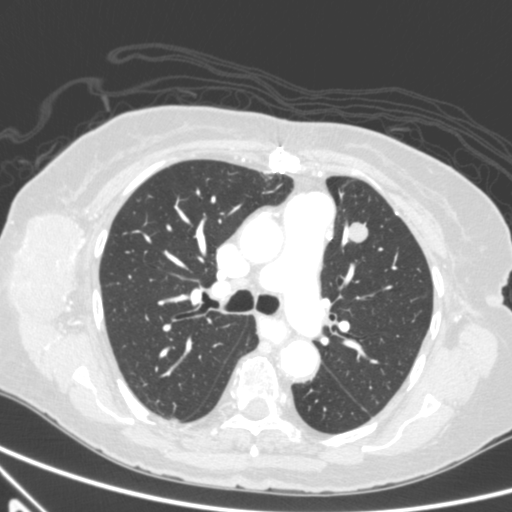
Axial chest CT slice 367 of 590 (counted from the lowest slice); tube voltage 120 kVp, convolution kernel B; slices 0.90 mm thick, image width 321 mm.
Pulmonary nodule outlined by all four readers; box left=347, top=221, right=369, bottom=243 (the union of the readers' outlines on this slice); the four outlines give a longest diameter on this slice between 14.3 and 14.7 mm. Ratings across the readers, for the whole nodule: texture 5/5 (solid), all four readers agreeing; margin from 3/5 to 5/5 (circumscribed) across the four readers; sphericity from 3/5 (ovoid) to 4/5 across the four readers; calcification absent from all four readers; internal structure soft tissue from all four readers; subtlety rated between 4 and 5 out of 5 by the four readers; malignancy likelihood from 3/5 to 5/5 across the four readers. Scale key (1–5): texture non-solid→solid, margin indistinct→circumscribed, sphericity linear→round, subtlety extremely subtle→obvious, malignancy likelihood highly unlikely→highly suspicious of cancer. Box edges are in pixels from the top-left corner of the image.